Axial slice 201 of 241 of a chest CT (slice 1 is the lowest), reconstructed with the BONE kernel at 120 kVp; 1.25 mm slice thickness and 300 mm image width.
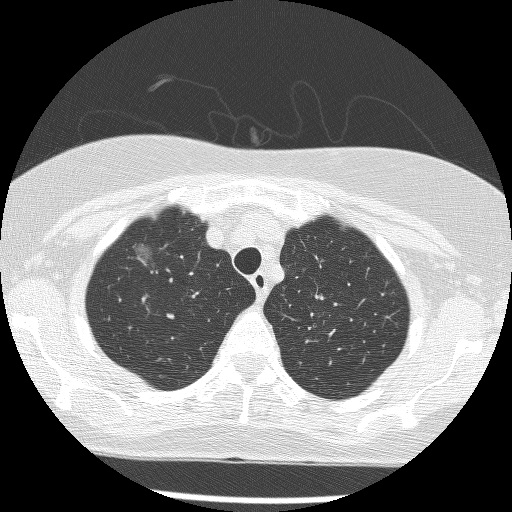
Pulmonary nodule, outlined by all four readers. Box on this slice left=132, top=242, right=156, bottom=270, the union of the readers' outlines on this slice; longest diameter on this slice 18.9 mm on average over the four outlines (18.2–20.0 mm). The readers' prevailing ratings and who disagreed, for the whole nodule: texture split among the readers: 1/5 (non-solid) (two), 2/5 (two); margin 2/5 by three of four readers; the rest gave 3/5 (one); sphericity 3/5 (ovoid) by two of four readers; the rest gave 2/5 (one), 4/5 (one); calcification absent from all four readers; internal structure soft tissue, all four readers agreeing; subtlety split among the readers: 4/5 (two), 5/5 (two); malignancy likelihood 5/5 by three of four readers; the rest gave 3/5 (one). Scale key (1–5): texture non-solid→solid, margin indistinct→circumscribed, sphericity linear→round, subtlety extremely subtle→obvious, malignancy likelihood highly unlikely→highly suspicious of cancer. Box edges are in pixels from the top-left corner of the image.